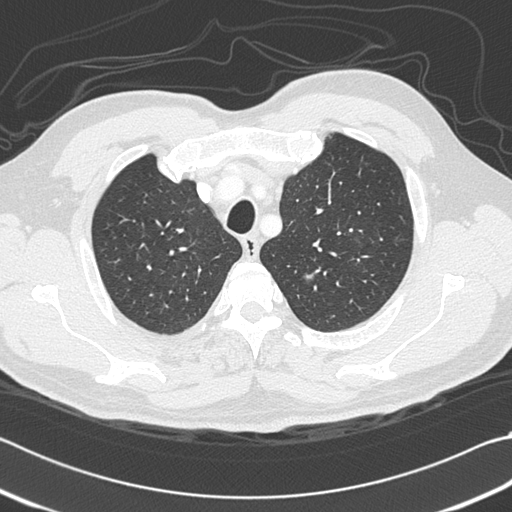
Chest CT, axial plane, 120 kVp, kernel B45f. Slice 264/312 from the bottom of the scan; thickness 1.00 mm; image width 340 mm.
Pulmonary nodule, outlined by one of the four readers. Box on this slice left=306, top=273, right=314, bottom=279, that reader's outline on this slice; longest diameter on this slice 5.9 mm. That reader's ratings, for the whole nodule: texture 1/5 (non-solid); margin 2/5; sphericity 4/5; calcification absent; internal structure soft tissue; subtlety 1/5; malignancy likelihood 3/5. Scale key (1–5): texture non-solid→solid, margin indistinct→circumscribed, sphericity linear→round, subtlety extremely subtle→obvious, malignancy likelihood highly unlikely→highly suspicious of cancer. Box edges are in pixels from the top-left corner of the image.